Axial chest CT slice 100 of 347 (counted from the lowest slice); tube voltage 120 kVp, convolution kernel B45f; slices 1.00 mm thick, image width 320 mm.
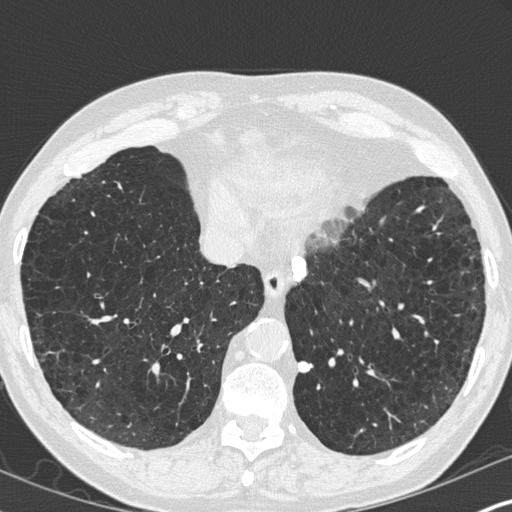
Pulmonary nodule, outlined by two of the four readers. Box on this slice left=297, top=360, right=314, bottom=374, the union of the readers' outlines on this slice; longest diameter on this slice 10.3 mm on average over the two outlines (10.1–10.5 mm). The readers' prevailing ratings and who disagreed, for the whole nodule: texture 5/5 (solid), both readers agreeing; margin split among the readers: 4/5 (one), 5/5 (circumscribed) (one); sphericity split among the readers: 3/5 (ovoid) (one), 4/5 (one); calcification solid calcification from both readers; internal structure soft tissue, both readers agreeing; subtlety 5/5 from both readers; malignancy likelihood 1/5, both readers agreeing. Scale key (1–5): texture non-solid→solid, margin indistinct→circumscribed, sphericity linear→round, subtlety extremely subtle→obvious, malignancy likelihood highly unlikely→highly suspicious of cancer. Box edges are in pixels from the top-left corner of the image.